One axial slice (268 of 548, counting up from the lowest) of a chest CT acquired at 120 kVp with the STANDARD kernel; the image is 400 mm wide and the slice is 1.25 mm thick.
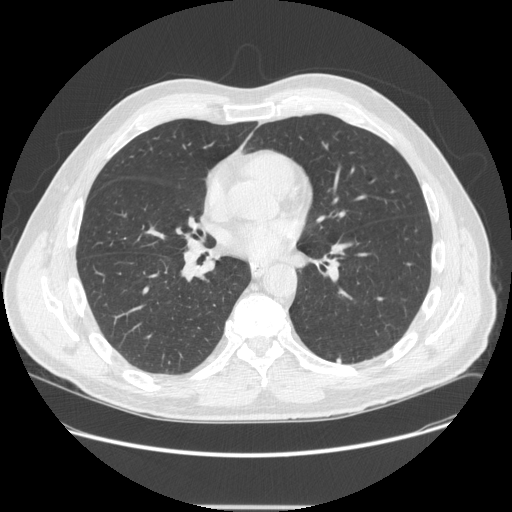
Pulmonary nodule, outlined by three of the four readers. Box on this slice left=336, top=358, right=342, bottom=364, the union of the readers' outlines on this slice; longest diameter on this slice 4.4–5.5 mm across the three outlines. The readers' ratings, as ranges where they differ, for the whole nodule: texture 5/5 (solid), all three readers agreeing; margin from 4/5 to 5/5 (circumscribed) across the three readers; sphericity from 3/5 (ovoid) to 4/5 across the three readers; calcification absent from all three readers; internal structure soft tissue, all three readers agreeing; subtlety from 2/5 to 5/5 across the three readers; malignancy likelihood from 2/5 to 3/5 across the three readers. Scale key (1–5): texture non-solid→solid, margin indistinct→circumscribed, sphericity linear→round, subtlety extremely subtle→obvious, malignancy likelihood highly unlikely→highly suspicious of cancer. Box edges are in pixels from the top-left corner of the image.